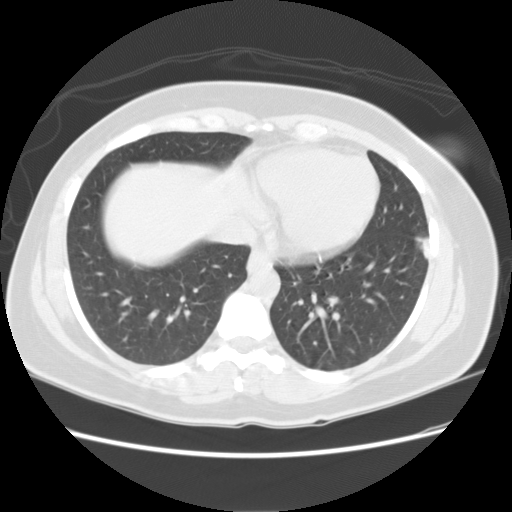
Axial slice 55 of 127 of a chest CT (slice 1 is the lowest), reconstructed with the STANDARD kernel at 120 kVp; 2.50 mm slice thickness and 360 mm image width.
Pulmonary nodule, outlined by all four readers. Box on this slice left=414, top=237, right=430, bottom=259, the union of the readers' outlines on this slice; median longest diameter on this slice 17.2 mm (readers' outlines 16.8–18.0 mm). Median ratings and the readers' spread, for the whole nodule: texture 5/5 (solid), all four readers agreeing; median margin 5/5 (circumscribed) (readers ranged 4/5 to 5/5 (circumscribed)); median sphericity 3/5 (ovoid) (readers ranged 3/5 (ovoid) to 5/5 (round)); calcification absent, all four readers agreeing; internal structure soft tissue, all four readers agreeing; subtlety 5/5, all four readers agreeing; malignancy likelihood 4.5/5 at the median of four readers, spread 3–5. Scale key (1–5): texture non-solid→solid, margin indistinct→circumscribed, sphericity linear→round, subtlety extremely subtle→obvious, malignancy likelihood highly unlikely→highly suspicious of cancer. Box edges are in pixels from the top-left corner of the image.